Chest CT, axial plane, 120 kVp, kernel STANDARD. Slice 314/487 from the bottom of the scan; thickness 1.25 mm; image width 360 mm.
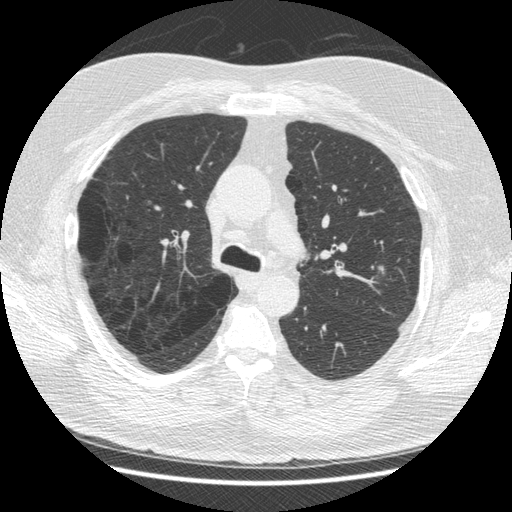
Pulmonary nodule at left=378, top=265, right=385, bottom=274 (box = the union of the readers' outlines on this slice), outlined by two of the four readers; the two outlines give a longest diameter on this slice between 7.0 and 7.5 mm. The readers' ratings, as ranges where they differ, for the whole nodule: texture from 3/5 (part-solid) to 4/5 across the two readers; margin from 2/5 to 4/5 across the two readers; sphericity 3/5 (ovoid) from both readers; calcification absent from both readers; internal structure soft tissue from both readers; subtlety 2–3/5 (the readers disagree); malignancy likelihood from 3/5 to 4/5 across the two readers. Scale key (1–5): texture non-solid→solid, margin indistinct→circumscribed, sphericity linear→round, subtlety extremely subtle→obvious, malignancy likelihood highly unlikely→highly suspicious of cancer. Box edges are in pixels from the top-left corner of the image.